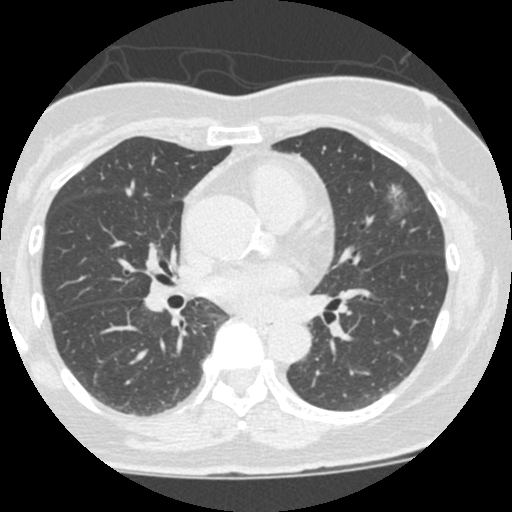
Axial chest CT slice 276 of 490 (counted from the lowest slice); tube voltage 120 kVp, convolution kernel STANDARD; slices 1.25 mm thick, image width 280 mm.
Pulmonary nodule outlined by two of the four readers; box left=382, top=180, right=412, bottom=224 (the union of the readers' outlines on this slice); median longest diameter on this slice 22.6 mm (readers' outlines 21.1–24.1 mm). Ratings, median across the readers with their spread, for the whole nodule: texture 1/5 (non-solid), both readers agreeing; median margin 1.5/5 (readers ranged 1/5 (indistinct) to 2/5); sphericity 3.5/5 at the median of two readers, spread 2/5 to 5/5 (round); calcification absent, both readers agreeing; internal structure soft tissue from both readers; median subtlety 3/5 (readers ranged 1–5); median malignancy likelihood 2.5/5 (readers ranged 2–3). Scale key (1–5): texture non-solid→solid, margin indistinct→circumscribed, sphericity linear→round, subtlety extremely subtle→obvious, malignancy likelihood highly unlikely→highly suspicious of cancer. Box edges are in pixels from the top-left corner of the image.